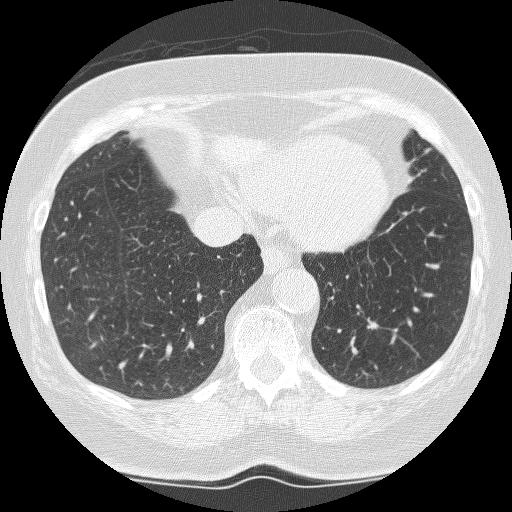
Chest CT, axial plane, 120 kVp, kernel BONE. Slice 79/246 from the bottom of the scan; thickness 1.25 mm; image width 290 mm.
Pulmonary nodule, outlined by all four readers, three of them on this slice. Box on this slice left=366, top=317, right=380, bottom=330, the union of the readers' outlines on this slice; longest diameter on this slice 6.9 mm on average over the three outlines (4.3–9.1 mm). The readers' prevailing ratings and who disagreed, for the whole nodule: texture 5/5 (solid) from all four readers; margin split among the readers: 2/5 (two), 4/5 (two); sphericity 4/5 by two of four readers; the rest gave 2/5 (one), 3/5 (ovoid) (one); calcification absent from all four readers; internal structure soft tissue, all four readers agreeing; subtlety split among the readers: 4/5 (two), 5/5 (two); malignancy likelihood 5/5 by two of four readers; the rest gave 3/5 (one), 4/5 (one). Scale key (1–5): texture non-solid→solid, margin indistinct→circumscribed, sphericity linear→round, subtlety extremely subtle→obvious, malignancy likelihood highly unlikely→highly suspicious of cancer. Box edges are in pixels from the top-left corner of the image.